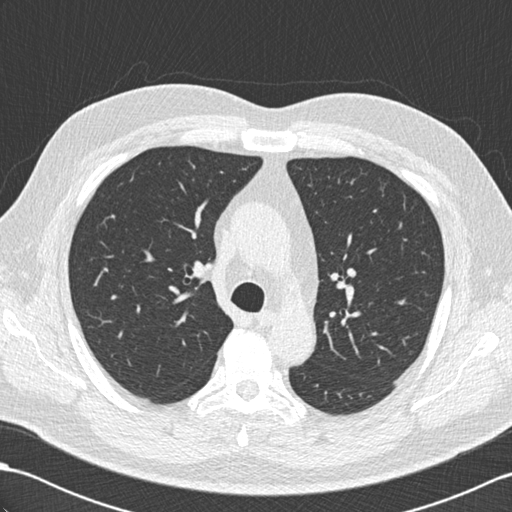
Axial chest CT slice 144 of 203 (counted from the lowest slice); tube voltage 120 kVp, convolution kernel B30f; slices 2.00 mm thick, image width 350 mm.
Pulmonary nodule, outlined by one of the four readers. Box on this slice left=347, top=268, right=356, bottom=277, that reader's outline on this slice; longest diameter on this slice 7.4 mm. That reader's ratings, for the whole nodule: texture 4/5; margin 5/5 (circumscribed); sphericity 4/5; calcification non-central calcification; internal structure soft tissue; subtlety 4/5; malignancy likelihood 2/5. Scale key (1–5): texture non-solid→solid, margin indistinct→circumscribed, sphericity linear→round, subtlety extremely subtle→obvious, malignancy likelihood highly unlikely→highly suspicious of cancer. Box edges are in pixels from the top-left corner of the image.